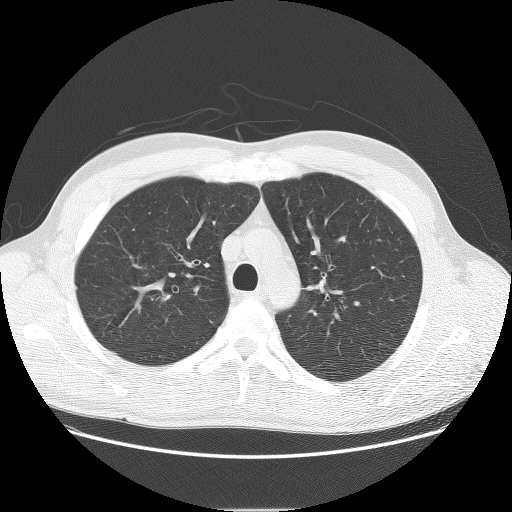
Chest CT, axial plane, 140 kVp, kernel BONE. Slice 86/121 from the bottom of the scan; thickness 2.50 mm; image width 390 mm.
Pulmonary nodule, outlined by one of the four readers. Box on this slice left=74, top=285, right=77, bottom=290, that reader's outline on this slice; longest diameter on this slice 4.4 mm. Ratings by that reader, for the whole nodule: texture 5/5 (solid); margin 5/5 (circumscribed); sphericity 5/5 (round); calcification absent; internal structure soft tissue; subtlety 3/5; malignancy likelihood 1/5. Scale key (1–5): texture non-solid→solid, margin indistinct→circumscribed, sphericity linear→round, subtlety extremely subtle→obvious, malignancy likelihood highly unlikely→highly suspicious of cancer. Box edges are in pixels from the top-left corner of the image.